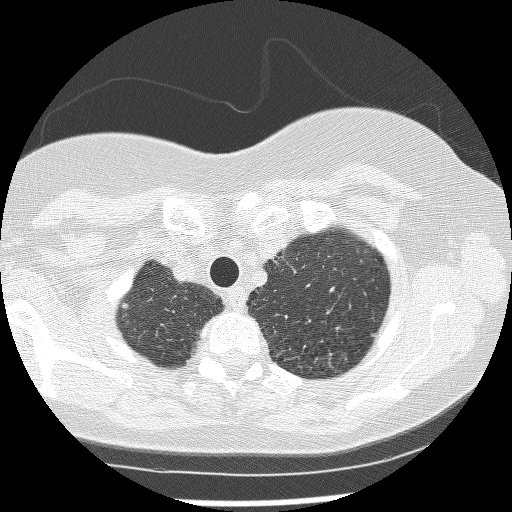
Axial chest CT slice 242 of 270 (counted from the lowest slice); 1.25 mm thick, image width 309 mm. Pulmonary nodule at left=121, top=303, right=129, bottom=309 (box = that reader's outline on this slice), outlined by one of the four readers; longest diameter on this slice 4.9 mm. Ratings by that reader, for the whole nodule: texture 5/5 (solid); margin 4/5; sphericity 5/5 (round); calcification absent; internal structure soft tissue; subtlety 2/5; malignancy likelihood 2/5. Scale key (1–5): texture non-solid→solid, margin indistinct→circumscribed, sphericity linear→round, subtlety extremely subtle→obvious, malignancy likelihood highly unlikely→highly suspicious of cancer. Box edges are in pixels from the top-left corner of the image.
Tube voltage 120 kVp; convolution kernel BONE.